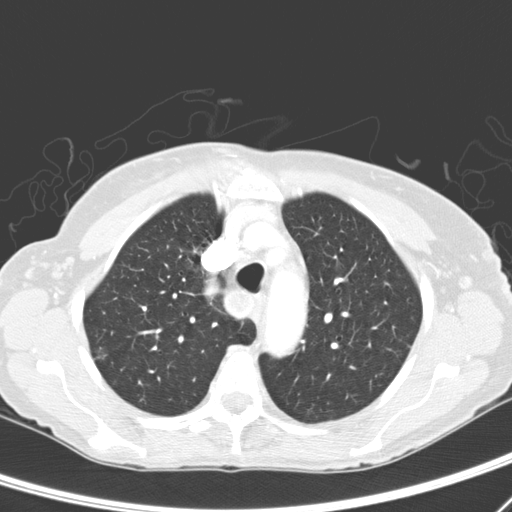
Slice 224/276 of a chest CT, counting up from the lowest; image width 316 mm, slice thickness 2.00 mm. Pulmonary nodule outlined by two of the four readers, one of them on this slice; box left=94, top=347, right=108, bottom=360 (the one reader's outline on this slice); longest diameter on this slice 10.5 mm. Ratings, median across the readers with their spread, for the whole nodule: texture 1.5/5 at the median of two readers, spread 1/5 (non-solid) to 2/5; median margin 1.5/5 (readers ranged 1/5 (indistinct) to 2/5); sphericity 4/5, both readers agreeing; calcification absent from both readers; internal structure soft tissue from both readers; median subtlety 3.5/5 (readers ranged 3–4); malignancy likelihood 3/5 from both readers. Scale key (1–5): texture non-solid→solid, margin indistinct→circumscribed, sphericity linear→round, subtlety extremely subtle→obvious, malignancy likelihood highly unlikely→highly suspicious of cancer. Box edges are in pixels from the top-left corner of the image.
Scan settings: 120 kVp, D reconstruction kernel.